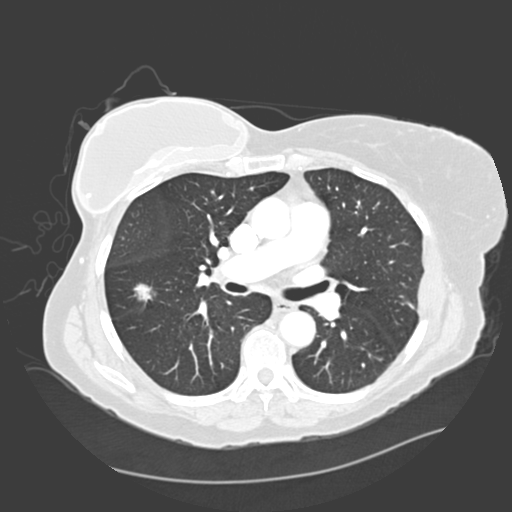
Chest CT, axial plane, 120 kVp, kernel D. Slice 186/328 from the bottom of the scan; thickness 2.00 mm; image width 380 mm.
Pulmonary nodule at left=133, top=283, right=156, bottom=304 (box = the union of the readers' outlines on this slice), outlined by all four readers; median longest diameter on this slice 15.7 mm (readers' outlines 12.7–17.6 mm). Median ratings and the readers' spread, for the whole nodule: texture 3.5/5 at the median of four readers, spread 3/5 (part-solid) to 5/5 (solid); median margin 2.5/5 (readers ranged 2/5 to 4/5); sphericity 3/5 (ovoid) at the median of four readers, spread 2/5 to 3/5 (ovoid); calcification absent from all four readers; internal structure soft tissue, all four readers agreeing; median subtlety 5/5 (readers ranged 4–5); median malignancy likelihood 4/5 (readers ranged 3–5). Scale key (1–5): texture non-solid→solid, margin indistinct→circumscribed, sphericity linear→round, subtlety extremely subtle→obvious, malignancy likelihood highly unlikely→highly suspicious of cancer. Box edges are in pixels from the top-left corner of the image.